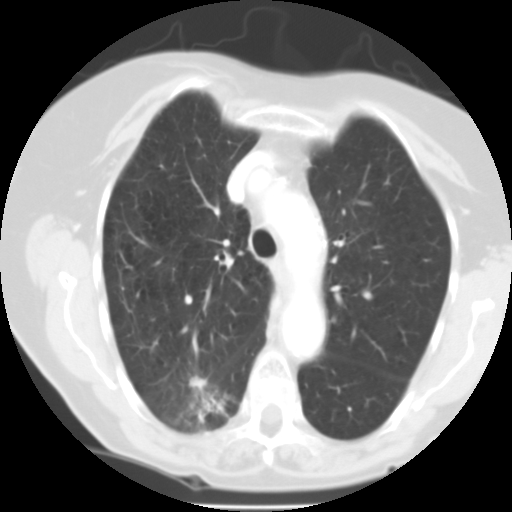
Axial slice 71 of 101 of a chest CT (slice 1 is the lowest), reconstructed with the FC01 kernel at 135 kVp; 3.00 mm slice thickness and 286 mm image width.
Pulmonary nodule, outlined by three of the four readers. Box on this slice left=188, top=374, right=208, bottom=391, the union of the readers' outlines on this slice; median longest diameter on this slice 10.3 mm (readers' outlines 9.4–11.8 mm). Ratings, median across the readers with their spread, for the whole nodule: texture 4/5 at the median of three readers, spread 3/5 (part-solid) to 5/5 (solid); median margin 3/5 (readers ranged 2/5 to 4/5); median sphericity 3/5 (ovoid) (readers ranged 2/5 to 5/5 (round)); calcification absent from all three readers; internal structure soft tissue, all three readers agreeing; subtlety 4/5 at the median of three readers, spread 4–5; median malignancy likelihood 4/5 (readers ranged 3–4). Scale key (1–5): texture non-solid→solid, margin indistinct→circumscribed, sphericity linear→round, subtlety extremely subtle→obvious, malignancy likelihood highly unlikely→highly suspicious of cancer. Box edges are in pixels from the top-left corner of the image.